Axial chest CT slice 93 of 129 (counted from the lowest slice); tube voltage 135 kVp, convolution kernel FC01; slices 3.00 mm thick, image width 339 mm.
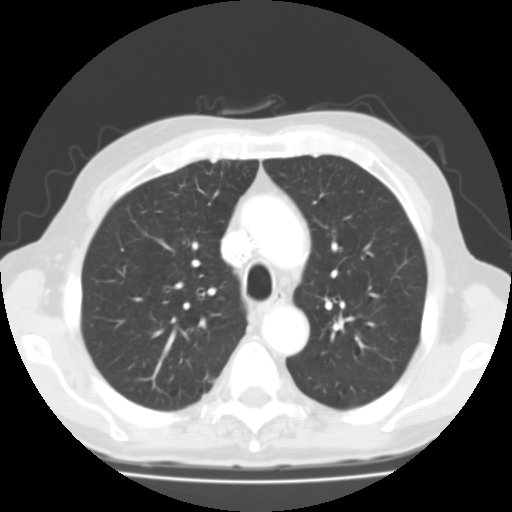
None of the four readers outlined a nodule of 3 mm or more on this slice.